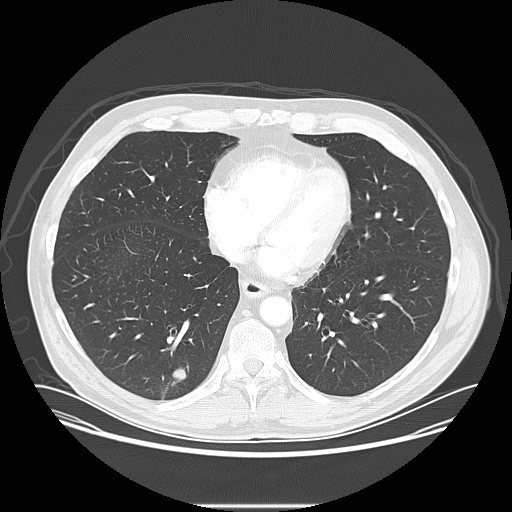
Axial slice 50 of 141 of a chest CT (slice 1 is the lowest), reconstructed with the LUNG kernel at 120 kVp; 2.50 mm slice thickness and 420 mm image width.
Pulmonary nodule at left=172, top=368, right=186, bottom=382 (box = the union of the readers' outlines on this slice), outlined by all four readers; median longest diameter on this slice 11.8 mm (readers' outlines 10.1–12.8 mm). Ratings, median across the readers with their spread, for the whole nodule: texture 5/5 (solid) from all four readers; median margin 5/5 (circumscribed) (readers ranged 4/5 to 5/5 (circumscribed)); median sphericity 3.5/5 (readers ranged 3/5 (ovoid) to 4/5); calcification absent from all four readers; internal structure soft tissue, all four readers agreeing; median subtlety 5/5 (readers ranged 4–5); median malignancy likelihood 4/5 (readers ranged 3–5). Scale key (1–5): texture non-solid→solid, margin indistinct→circumscribed, sphericity linear→round, subtlety extremely subtle→obvious, malignancy likelihood highly unlikely→highly suspicious of cancer. Box edges are in pixels from the top-left corner of the image.